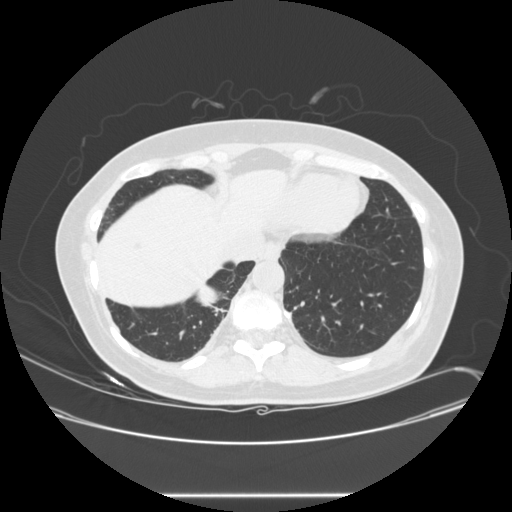
Axial chest CT slice 87 of 257 (counted from the lowest slice); 1.25 mm thick, image width 400 mm. Pulmonary nodule, outlined by three of the four readers. Box on this slice left=195, top=284, right=221, bottom=308, the union of the readers' outlines on this slice; longest diameter on this slice 18.7 mm on average over the three outlines (16.8–21.3 mm). Ratings, by the readers' most common answer with dissent counted, for the whole nodule: texture 5/5 (solid), all three readers agreeing; margin 5/5 (circumscribed) from all three readers; sphericity 4/5, all three readers agreeing; calcification absent from all three readers; internal structure soft tissue from all three readers; subtlety 5/5, all three readers agreeing; malignancy likelihood split among the readers: 2/5 (one), 4/5 (one), 5/5 (one). Scale key (1–5): texture non-solid→solid, margin indistinct→circumscribed, sphericity linear→round, subtlety extremely subtle→obvious, malignancy likelihood highly unlikely→highly suspicious of cancer. Box edges are in pixels from the top-left corner of the image.
Tube voltage 120 kVp; convolution kernel STANDARD.